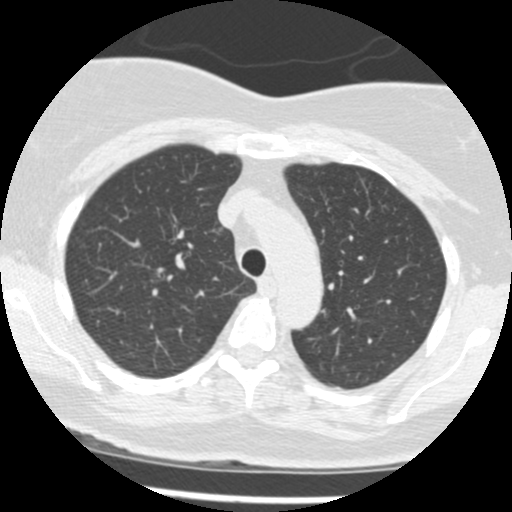
Slice 335/433 of a chest CT, counting up from the lowest; image width 280 mm, slice thickness 1.25 mm. Pulmonary nodule at left=362, top=177, right=366, bottom=181 (box = that reader's outline on this slice), outlined by one of the four readers; longest diameter on this slice 2.7 mm. That reader's ratings, for the whole nodule: texture 5/5 (solid); margin 5/5 (circumscribed); sphericity 4/5; calcification solid calcification; internal structure soft tissue; subtlety 5/5; malignancy likelihood 3/5. Scale key (1–5): texture non-solid→solid, margin indistinct→circumscribed, sphericity linear→round, subtlety extremely subtle→obvious, malignancy likelihood highly unlikely→highly suspicious of cancer. Box edges are in pixels from the top-left corner of the image.
Acquired at 120 kVp and reconstructed with the STANDARD kernel.